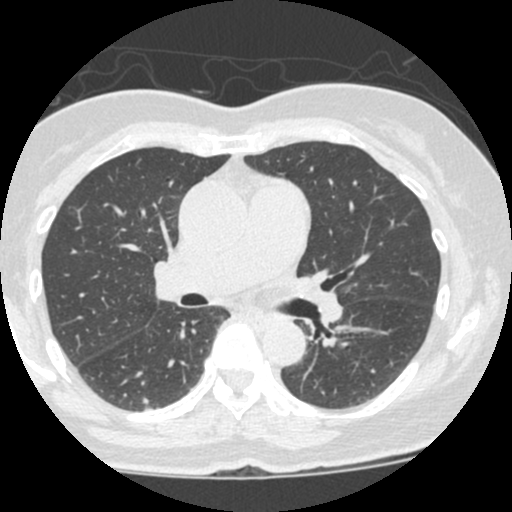
One axial slice (308 of 490, counting up from the lowest) of a chest CT acquired at 120 kVp with the STANDARD kernel; the image is 280 mm wide and the slice is 1.25 mm thick.
Pulmonary nodule outlined by all four readers; box left=141, top=396, right=150, bottom=404 (the union of the readers' outlines on this slice); longest diameter on this slice 4.6 mm on average over the four outlines (3.5–5.5 mm). The readers' prevailing ratings and who disagreed, for the whole nodule: texture 5/5 (solid) from all four readers; margin split among the readers: 3/5 (two), 5/5 (circumscribed) (two); sphericity 4/5 by two of four readers; the rest gave 3/5 (ovoid) (one), 5/5 (round) (one); calcification absent from all four readers; internal structure soft tissue, all four readers agreeing; subtlety split among the readers: 3/5 (two), 4/5 (two); malignancy likelihood split among the readers: 2/5 (two), 3/5 (two). Scale key (1–5): texture non-solid→solid, margin indistinct→circumscribed, sphericity linear→round, subtlety extremely subtle→obvious, malignancy likelihood highly unlikely→highly suspicious of cancer. Box edges are in pixels from the top-left corner of the image.